Axial chest CT slice 131 of 216 (counted from the lowest slice); tube voltage 120 kVp, convolution kernel STANDARD; slices 1.25 mm thick, image width 360 mm.
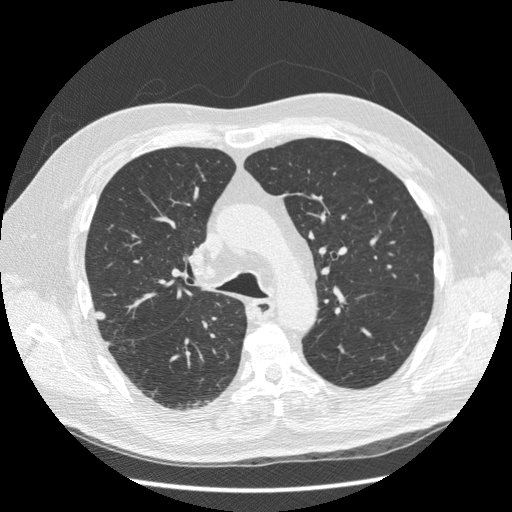
Pulmonary nodule outlined by three of the four readers; box left=96, top=311, right=106, bottom=320 (the union of the readers' outlines on this slice); longest diameter on this slice 7.2–8.0 mm across the three outlines. Ratings across the readers, for the whole nodule: texture 5/5 (solid), all three readers agreeing; margin from 4/5 to 5/5 (circumscribed) across the three readers; sphericity from 4/5 to 5/5 (round) across the three readers; calcification absent from all three readers; internal structure: soft tissue (two), adipose tissue (one); subtlety rated between 4 and 5 out of 5 by the three readers; malignancy likelihood from 2/5 to 4/5 across the three readers. Scale key (1–5): texture non-solid→solid, margin indistinct→circumscribed, sphericity linear→round, subtlety extremely subtle→obvious, malignancy likelihood highly unlikely→highly suspicious of cancer. Box edges are in pixels from the top-left corner of the image.